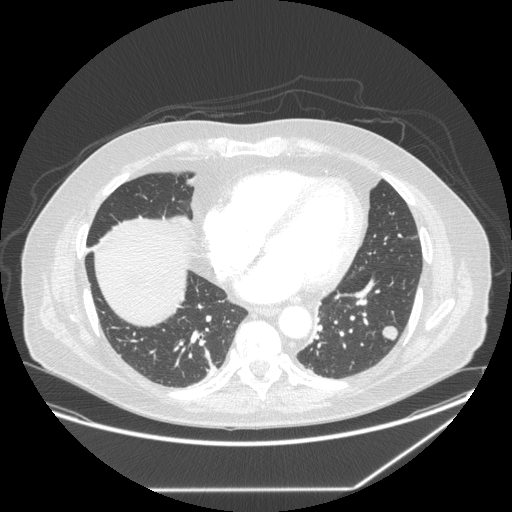
Slice 106/258 of a chest CT, counting up from the lowest; image width 440 mm, slice thickness 1.25 mm. Pulmonary nodule at left=382, top=325, right=398, bottom=341 (box = the union of the readers' outlines on this slice), outlined by all four readers; median longest diameter on this slice 14.3 mm (readers' outlines 12.8–15.8 mm). Ratings, median across the readers with their spread, for the whole nodule: texture 5/5 (solid) from all four readers; margin 4.5/5 at the median of four readers, spread 4/5 to 5/5 (circumscribed); median sphericity 4.5/5 (readers ranged 3/5 (ovoid) to 5/5 (round)); calcification absent, all four readers agreeing; internal structure soft tissue, all four readers agreeing; median subtlety 5/5 (readers ranged 3–5); median malignancy likelihood 4/5 (readers ranged 2–5). Scale key (1–5): texture non-solid→solid, margin indistinct→circumscribed, sphericity linear→round, subtlety extremely subtle→obvious, malignancy likelihood highly unlikely→highly suspicious of cancer. Box edges are in pixels from the top-left corner of the image.
Tube voltage 120 kVp; convolution kernel STANDARD.